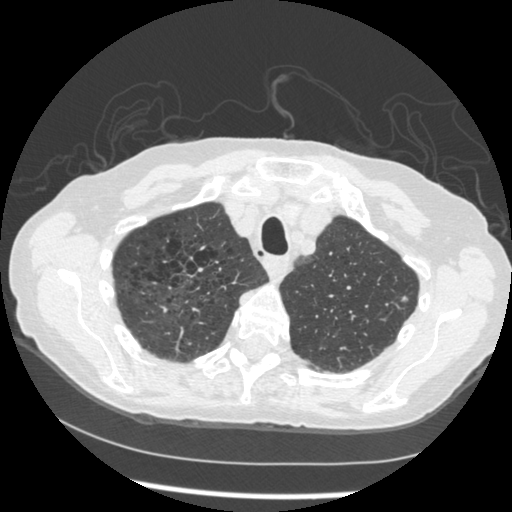
Axial chest CT slice 381 of 461 (counted from the lowest slice); 1.25 mm thick, image width 330 mm. Pulmonary nodule at left=401, top=296, right=408, bottom=302 (box = the union of the readers' outlines on this slice), outlined by all four readers; longest diameter on this slice 2.9–5.2 mm across the four outlines. Ratings across the readers, for the whole nodule: texture from 3/5 (part-solid) to 5/5 (solid) across the four readers; margin from 2/5 to 5/5 (circumscribed) across the four readers; sphericity from 2/5 to 5/5 (round) across the four readers; calcification absent, all four readers agreeing; internal structure soft tissue, all four readers agreeing; subtlety from 3/5 to 5/5 across the four readers; malignancy likelihood rated between 2 and 4 out of 5 by the four readers. Scale key (1–5): texture non-solid→solid, margin indistinct→circumscribed, sphericity linear→round, subtlety extremely subtle→obvious, malignancy likelihood highly unlikely→highly suspicious of cancer. Box edges are in pixels from the top-left corner of the image.
Acquired at 120 kVp and reconstructed with the STANDARD kernel.